Axial slice 161 of 245 of a chest CT (slice 1 is the lowest), reconstructed with the STANDARD kernel at 120 kVp; 1.25 mm slice thickness and 374 mm image width.
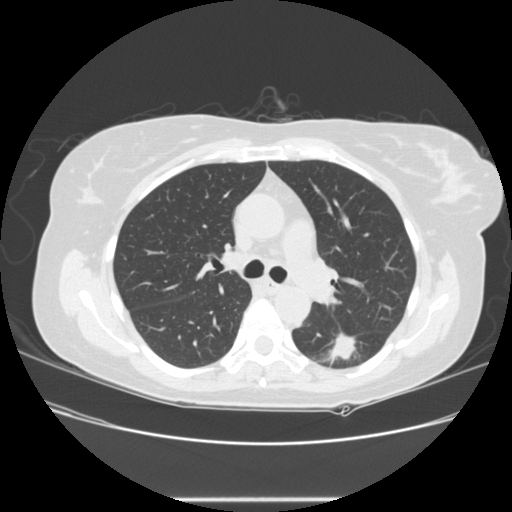
Pulmonary nodule outlined by all four readers; box left=312, top=329, right=356, bottom=365 (the union of the readers' outlines on this slice); median longest diameter on this slice 27.8 mm (readers' outlines 25.2–35.9 mm). Median ratings and the readers' spread, for the whole nodule: texture 5/5 (solid) from all four readers; median margin 3.5/5 (readers ranged 1/5 (indistinct) to 4/5); median sphericity 2.5/5 (readers ranged 2/5 to 4/5); calcification absent from all four readers; internal structure soft tissue from all four readers; subtlety 5/5, all four readers agreeing; malignancy likelihood 5/5 at the median of four readers, spread 4–5. Scale key (1–5): texture non-solid→solid, margin indistinct→circumscribed, sphericity linear→round, subtlety extremely subtle→obvious, malignancy likelihood highly unlikely→highly suspicious of cancer. Box edges are in pixels from the top-left corner of the image.